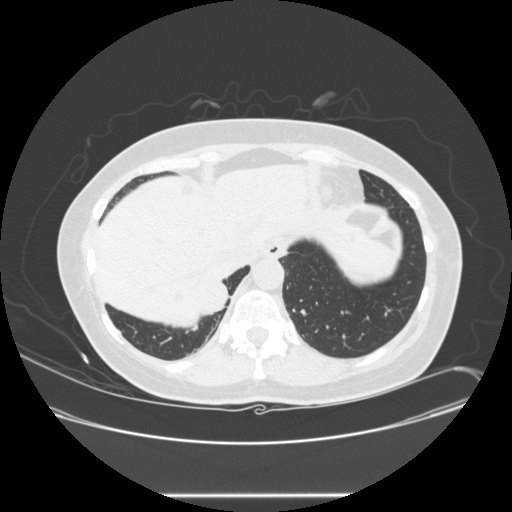
Slice 79/257 of a chest CT, counting up from the lowest; image width 400 mm, slice thickness 1.25 mm. Pulmonary nodule, outlined by three of the four readers, two of them on this slice. Box on this slice left=200, top=282, right=229, bottom=317, the union of the readers' outlines on this slice; the two outlines give a longest diameter on this slice between 28.8 and 31.9 mm. The readers' ratings, as ranges where they differ, for the whole nodule: texture 5/5 (solid), all three readers agreeing; margin 5/5 (circumscribed), all three readers agreeing; sphericity 4/5 from all three readers; calcification absent, all three readers agreeing; internal structure soft tissue, all three readers agreeing; subtlety 5/5 from all three readers; malignancy likelihood rated between 2 and 5 out of 5 by the three readers. Scale key (1–5): texture non-solid→solid, margin indistinct→circumscribed, sphericity linear→round, subtlety extremely subtle→obvious, malignancy likelihood highly unlikely→highly suspicious of cancer. Box edges are in pixels from the top-left corner of the image.
Tube voltage 120 kVp; convolution kernel STANDARD.